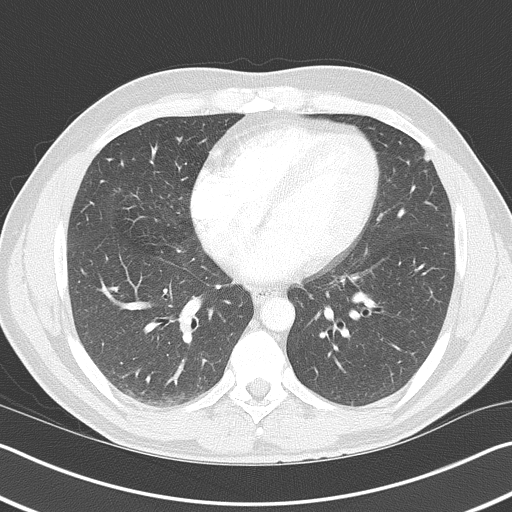
Axial slice 197 of 368 of a chest CT (slice 1 is the lowest), reconstructed with the B70f kernel at 120 kVp; 2.00 mm slice thickness and 338 mm image width.
Pulmonary nodule outlined by one of the four readers; box left=424, top=153, right=430, bottom=162 (that reader's outline on this slice); longest diameter on this slice 6.5 mm. Ratings by that reader, for the whole nodule: texture 1/5 (non-solid); margin 2/5; sphericity 5/5 (round); calcification absent; internal structure soft tissue; subtlety 1/5; malignancy likelihood 2/5. Scale key (1–5): texture non-solid→solid, margin indistinct→circumscribed, sphericity linear→round, subtlety extremely subtle→obvious, malignancy likelihood highly unlikely→highly suspicious of cancer. Box edges are in pixels from the top-left corner of the image.